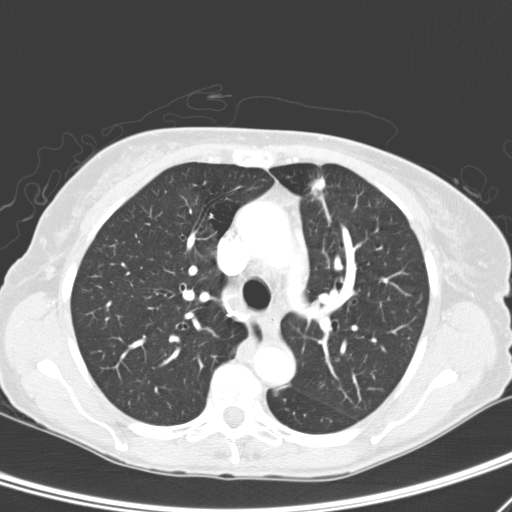
Axial chest CT slice 195 of 276 (counted from the lowest slice); tube voltage 120 kVp, convolution kernel D; slices 2.00 mm thick, image width 316 mm.
Two pulmonary nodules are outlined on this slice; from the image's left to its right: (1) Pulmonary nodule, outlined by two of the four readers, one of them on this slice. Box on this slice left=273, top=390, right=277, bottom=394, the one reader's outline on this slice; longest diameter on this slice 3.5 mm. Ratings across the readers, for the whole nodule: texture from 1/5 (non-solid) to 3/5 (part-solid) across the two readers; margin from 1/5 (indistinct) to 2/5 across the two readers; sphericity from 3/5 (ovoid) to 4/5 across the two readers; calcification absent from both readers; internal structure soft tissue, both readers agreeing; subtlety rated between 3 and 5 out of 5 by the two readers; malignancy likelihood from 3/5 to 4/5 across the two readers. (2) Pulmonary nodule at left=307, top=174, right=324, bottom=202 (box = the union of the readers' outlines on this slice), outlined by three of the four readers; longest diameter on this slice 11.6–17.8 mm across the three outlines. The readers' ratings, as ranges where they differ, for the whole nodule: texture from 4/5 to 5/5 (solid) across the three readers; margin from 2/5 to 4/5 across the three readers; sphericity from 3/5 (ovoid) to 4/5 across the three readers; calcification absent from all three readers; internal structure soft tissue from all three readers; subtlety 5/5 from all three readers; malignancy likelihood 5/5 from all three readers. Scale key (1–5): texture non-solid→solid, margin indistinct→circumscribed, sphericity linear→round, subtlety extremely subtle→obvious, malignancy likelihood highly unlikely→highly suspicious of cancer. Box edges are in pixels from the top-left corner of the image.